One axial slice (227 of 519, counting up from the lowest) of a chest CT acquired at 120 kVp with the STANDARD kernel; the image is 360 mm wide and the slice is 1.25 mm thick.
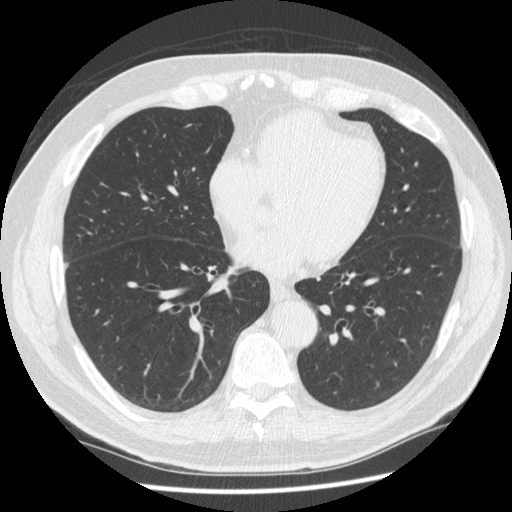
No nodule of 3 mm or larger was outlined by any of the four readers on this slice.